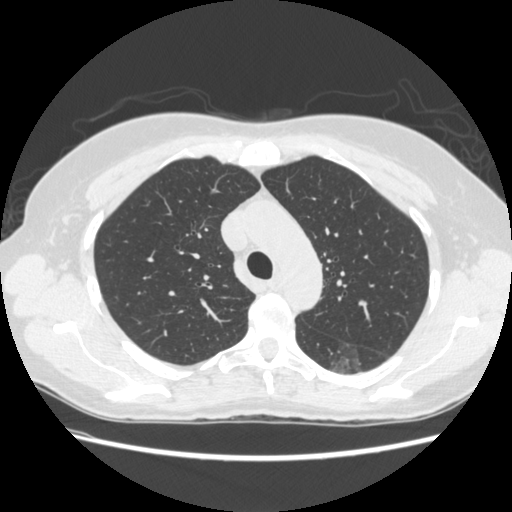
Slice 184/261 of a chest CT, counting up from the lowest; image width 349 mm, slice thickness 1.25 mm. Pulmonary nodule at left=328, top=343, right=367, bottom=374 (box = the union of the readers' outlines on this slice), outlined by two of the four readers; median longest diameter on this slice 25.6 mm (readers' outlines 25.5–25.7 mm). Median ratings and the readers' spread, for the whole nodule: median texture 1.5/5 (readers ranged 1/5 (non-solid) to 2/5); median margin 1.5/5 (readers ranged 1/5 (indistinct) to 2/5); median sphericity 4/5 (readers ranged 3/5 (ovoid) to 5/5 (round)); calcification absent, both readers agreeing; internal structure soft tissue, both readers agreeing; median subtlety 1.5/5 (readers ranged 1–2); malignancy likelihood 4.5/5 at the median of two readers, spread 4–5. Scale key (1–5): texture non-solid→solid, margin indistinct→circumscribed, sphericity linear→round, subtlety extremely subtle→obvious, malignancy likelihood highly unlikely→highly suspicious of cancer. Box edges are in pixels from the top-left corner of the image.
Tube voltage 120 kVp; convolution kernel STANDARD.